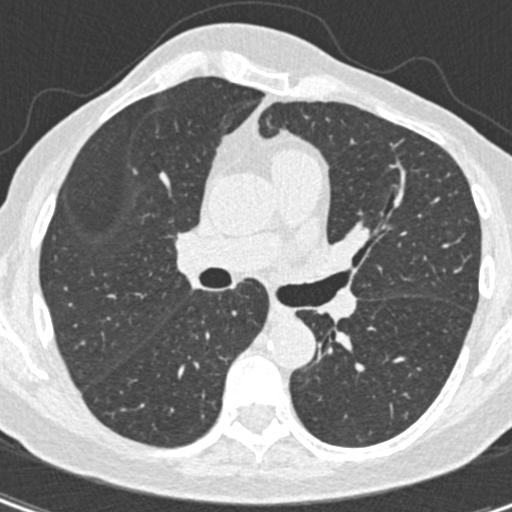
Chest CT, axial plane, 120 kVp, kernel B30f. Slice 242/408 from the bottom of the scan; thickness 0.75 mm; image width 272 mm.
Pulmonary nodule at left=133, top=169, right=138, bottom=175 (box = that reader's outline on this slice), outlined by one of the four readers; longest diameter on this slice 3.8 mm. That reader's ratings, for the whole nodule: texture 5/5 (solid); margin 5/5 (circumscribed); sphericity 5/5 (round); calcification absent; internal structure soft tissue; subtlety 4/5; malignancy likelihood 2/5. Scale key (1–5): texture non-solid→solid, margin indistinct→circumscribed, sphericity linear→round, subtlety extremely subtle→obvious, malignancy likelihood highly unlikely→highly suspicious of cancer. Box edges are in pixels from the top-left corner of the image.